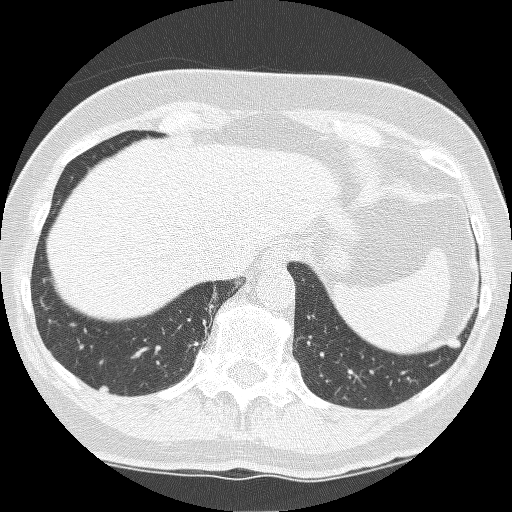
Axial chest CT slice 53 of 250 (counted from the lowest slice); 1.25 mm thick, image width 300 mm. Two pulmonary nodules are outlined on this slice; from the image's left to its right: (1) Pulmonary nodule outlined by three of the four readers; box left=97, top=385, right=110, bottom=394 (the union of the readers' outlines on this slice); longest diameter on this slice 7.2 mm on average over the three outlines (7.2 mm). The readers' prevailing ratings and who disagreed, for the whole nodule: most readers (two of three) put texture at 5/5 (solid), others 4/5 (one); margin 4/5 by two of three readers; the rest gave 5/5 (circumscribed) (one); sphericity 4/5 by two of three readers; the rest gave 3/5 (ovoid) (one); calcification absent, all three readers agreeing; internal structure soft tissue, all three readers agreeing; subtlety 5/5 by two of three readers; the rest gave 4/5 (one); most readers (two of three) put malignancy likelihood at 4/5, others 3/5 (one). (2) Pulmonary nodule, outlined by three of the four readers. Box on this slice left=446, top=337, right=461, bottom=349, the union of the readers' outlines on this slice; longest diameter on this slice 8.7 mm on average over the three outlines (7.6–9.9 mm). Ratings, by the readers' most common answer with dissent counted, for the whole nodule: most readers (two of three) put texture at 5/5 (solid), others 4/5 (one); most readers (two of three) put margin at 4/5, others 3/5 (one); sphericity 3/5 (ovoid) from all three readers; calcification absent from all three readers; internal structure soft tissue, all three readers agreeing; most readers (two of three) put subtlety at 5/5, others 4/5 (one); malignancy likelihood 4/5 by two of three readers; the rest gave 3/5 (one). Scale key (1–5): texture non-solid→solid, margin indistinct→circumscribed, sphericity linear→round, subtlety extremely subtle→obvious, malignancy likelihood highly unlikely→highly suspicious of cancer. Box edges are in pixels from the top-left corner of the image.
Scan settings: 120 kVp, BONE reconstruction kernel.